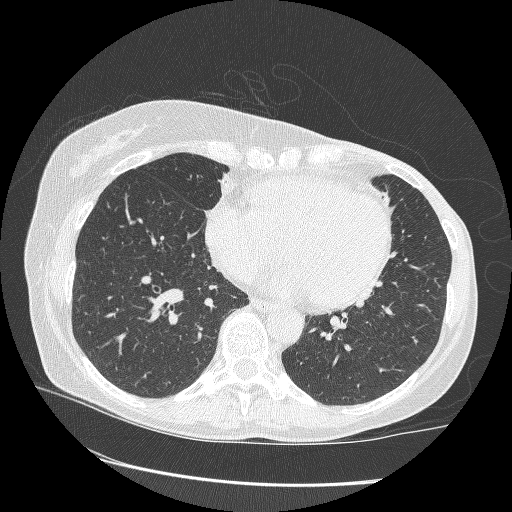
Axial chest CT slice 122 of 265 (counted from the lowest slice); 1.25 mm thick, image width 340 mm. This slice carries no reader outline of a nodule 3 mm or larger.
Acquired at 120 kVp and reconstructed with the BONE kernel.